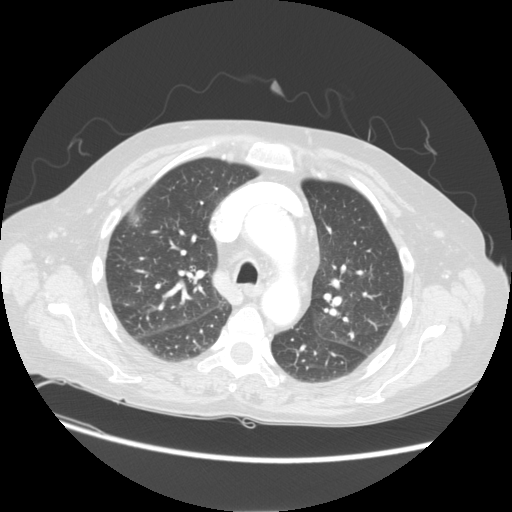
Axial chest CT slice 84 of 113 (counted from the lowest slice); tube voltage 120 kVp, convolution kernel STANDARD; slices 2.50 mm thick, image width 380 mm.
Pulmonary nodule at left=124, top=205, right=145, bottom=228 (box = the union of the readers' outlines on this slice), outlined by three of the four readers, two of them on this slice; longest diameter on this slice 15.7–16.0 mm across the two outlines. Ratings across the readers, for the whole nodule: texture 5/5 (solid) from all three readers; margin 5/5 (circumscribed), all three readers agreeing; sphericity from 3/5 (ovoid) to 5/5 (round) across the three readers; calcification absent, all three readers agreeing; internal structure soft tissue, all three readers agreeing; subtlety 3–5/5 (the readers disagree); malignancy likelihood from 2/5 to 5/5 across the three readers. Scale key (1–5): texture non-solid→solid, margin indistinct→circumscribed, sphericity linear→round, subtlety extremely subtle→obvious, malignancy likelihood highly unlikely→highly suspicious of cancer. Box edges are in pixels from the top-left corner of the image.